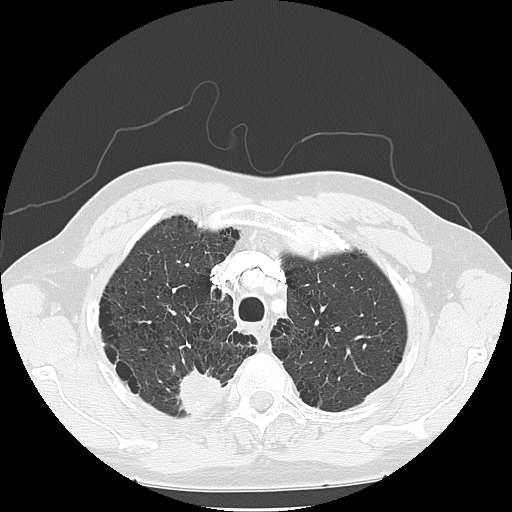
Axial chest CT slice 106 of 133 (counted from the lowest slice); tube voltage 120 kVp, convolution kernel LUNG; slices 2.50 mm thick, image width 360 mm.
Pulmonary nodule at left=180, top=370, right=225, bottom=414 (box = that reader's outline on this slice), outlined by one of the four readers; longest diameter on this slice 31.9 mm. Ratings by that reader, for the whole nodule: texture 5/5 (solid); margin 3/5; sphericity 3/5 (ovoid); calcification absent; internal structure soft tissue; subtlety 5/5; malignancy likelihood 2/5. Scale key (1–5): texture non-solid→solid, margin indistinct→circumscribed, sphericity linear→round, subtlety extremely subtle→obvious, malignancy likelihood highly unlikely→highly suspicious of cancer. Box edges are in pixels from the top-left corner of the image.